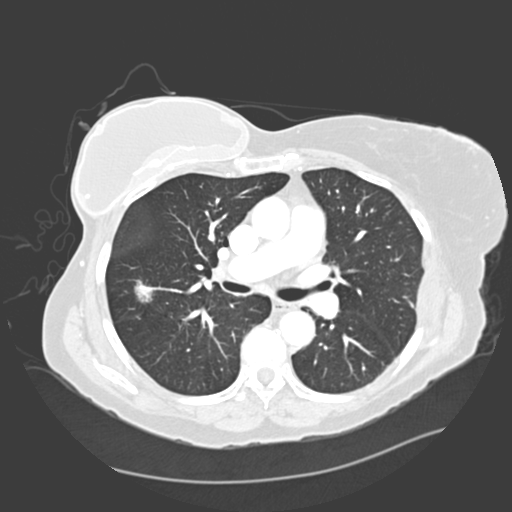
Chest CT, axial plane, 120 kVp, kernel D. Slice 189/328 from the bottom of the scan; thickness 2.00 mm; image width 380 mm.
Pulmonary nodule outlined by all four readers; box left=133, top=280, right=153, bottom=304 (the union of the readers' outlines on this slice); longest diameter on this slice 16.6–20.0 mm across the four outlines. Ratings across the readers, for the whole nodule: texture from 3/5 (part-solid) to 5/5 (solid) across the four readers; margin from 2/5 to 4/5 across the four readers; sphericity from 2/5 to 3/5 (ovoid) across the four readers; calcification absent from all four readers; internal structure soft tissue from all four readers; subtlety rated between 4 and 5 out of 5 by the four readers; malignancy likelihood from 3/5 to 5/5 across the four readers. Scale key (1–5): texture non-solid→solid, margin indistinct→circumscribed, sphericity linear→round, subtlety extremely subtle→obvious, malignancy likelihood highly unlikely→highly suspicious of cancer. Box edges are in pixels from the top-left corner of the image.